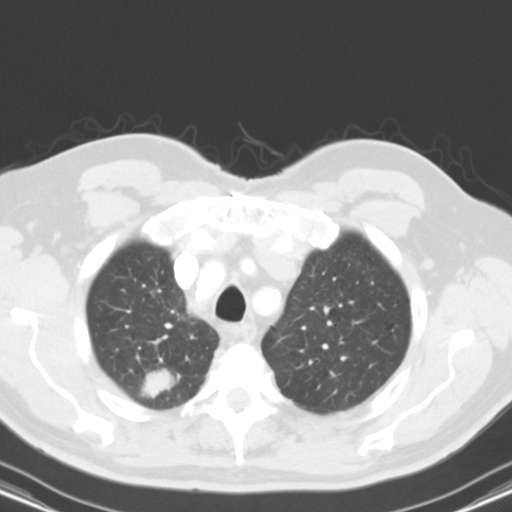
Axial chest CT slice 94 of 116 (counted from the lowest slice); tube voltage 130 kVp, convolution kernel B31s; slices 3.00 mm thick, image width 342 mm.
Pulmonary nodule at left=138, top=367, right=176, bottom=400 (box = the union of the readers' outlines on this slice), outlined by three of the four readers; longest diameter on this slice 25.9 mm on average over the three outlines (23.9–27.5 mm). The readers' prevailing ratings and who disagreed, for the whole nodule: texture 5/5 (solid), all three readers agreeing; margin 4/5 from all three readers; sphericity split among the readers: 2/5 (one), 3/5 (ovoid) (one), 4/5 (one); calcification absent from all three readers; internal structure soft tissue, all three readers agreeing; subtlety 5/5, all three readers agreeing; malignancy likelihood 5/5 from all three readers. Scale key (1–5): texture non-solid→solid, margin indistinct→circumscribed, sphericity linear→round, subtlety extremely subtle→obvious, malignancy likelihood highly unlikely→highly suspicious of cancer. Box edges are in pixels from the top-left corner of the image.